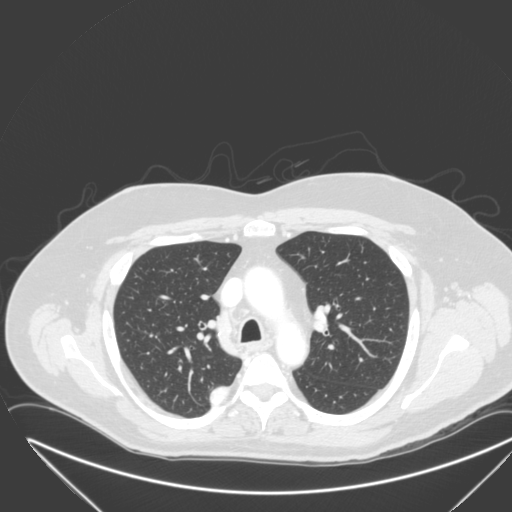
One axial slice (220 of 315, counting up from the lowest) of a chest CT acquired at 120 kVp with the B kernel; the image is 425 mm wide and the slice is 2.00 mm thick.
Pulmonary nodule, outlined by one of the four readers. Box on this slice left=211, top=387, right=227, bottom=407, that reader's outline on this slice; longest diameter on this slice 20.1 mm. Ratings by that reader, for the whole nodule: texture 5/5 (solid); margin 4/5; sphericity 2/5; calcification absent; internal structure soft tissue; subtlety 5/5; malignancy likelihood 4/5. Scale key (1–5): texture non-solid→solid, margin indistinct→circumscribed, sphericity linear→round, subtlety extremely subtle→obvious, malignancy likelihood highly unlikely→highly suspicious of cancer. Box edges are in pixels from the top-left corner of the image.